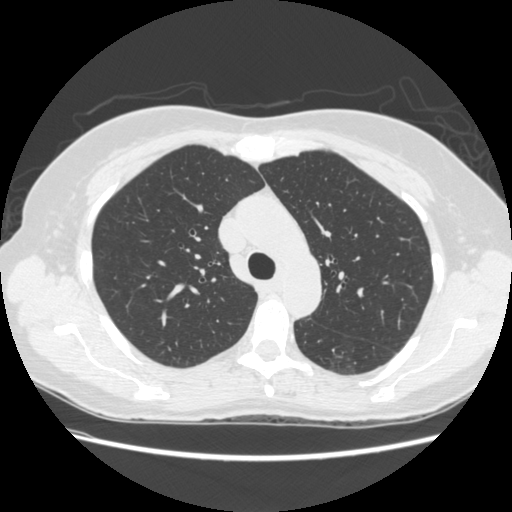
Axial chest CT slice 178 of 261 (counted from the lowest slice); tube voltage 120 kVp, convolution kernel STANDARD; slices 1.25 mm thick, image width 349 mm.
Pulmonary nodule outlined by two of the four readers; box left=329, top=335, right=356, bottom=375 (the union of the readers' outlines on this slice); the two outlines give a longest diameter on this slice between 18.4 and 27.6 mm. Ratings across the readers, for the whole nodule: texture from 1/5 (non-solid) to 2/5 across the two readers; margin from 1/5 (indistinct) to 2/5 across the two readers; sphericity from 3/5 (ovoid) to 5/5 (round) across the two readers; calcification absent, both readers agreeing; internal structure soft tissue, both readers agreeing; subtlety 1–2/5 (the readers disagree); malignancy likelihood 4–5/5 (the readers disagree). Scale key (1–5): texture non-solid→solid, margin indistinct→circumscribed, sphericity linear→round, subtlety extremely subtle→obvious, malignancy likelihood highly unlikely→highly suspicious of cancer. Box edges are in pixels from the top-left corner of the image.